One axial slice (139 of 369, counting up from the lowest) of a chest CT acquired at 120 kVp with the STANDARD kernel; the image is 360 mm wide and the slice is 1.25 mm thick.
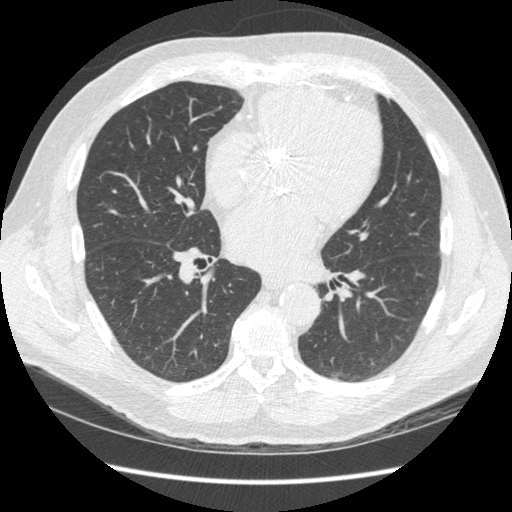
No nodule of 3 mm or larger was outlined by any of the four readers on this slice.